Axial chest CT slice 152 of 290 (counted from the lowest slice); tube voltage 120 kVp, convolution kernel D; slices 1.00 mm thick, image width 339 mm.
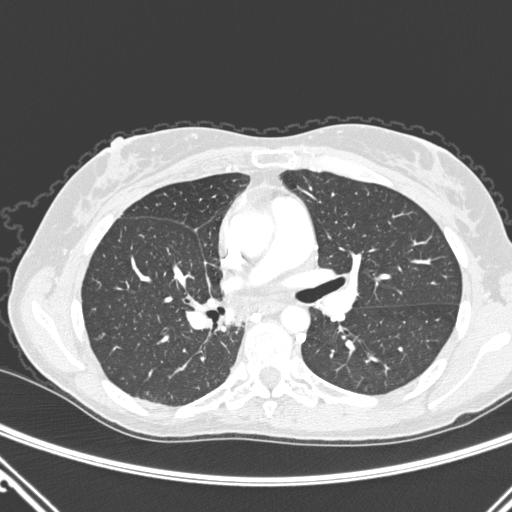
The readers outlined no nodule of 3 mm or more on this slice.